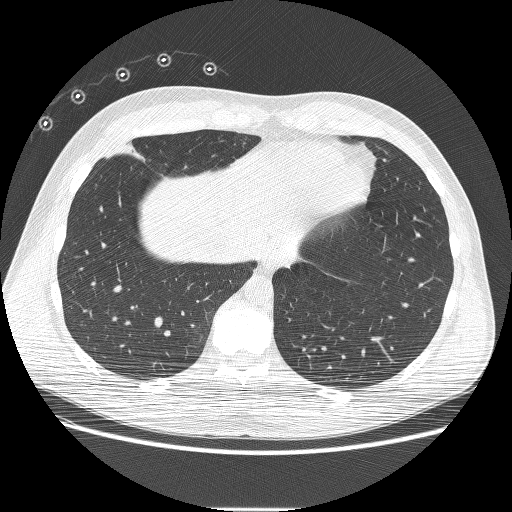
Slice 55/230 of a chest CT, counting up from the lowest; image width 375 mm, slice thickness 1.25 mm. Pulmonary nodule outlined by all four readers; box left=105, top=140, right=145, bottom=162 (the union of the readers' outlines on this slice); median longest diameter on this slice 25.5 mm (readers' outlines 22.2–28.9 mm). Median ratings and the readers' spread, for the whole nodule: texture 5/5 (solid) from all four readers; margin 4.5/5 at the median of four readers, spread 3/5 to 5/5 (circumscribed); median sphericity 3.5/5 (readers ranged 3/5 (ovoid) to 4/5); calcification absent from all four readers; internal structure soft tissue from all four readers; subtlety 5/5 from all four readers; malignancy likelihood 5/5 at the median of four readers, spread 4–5. Scale key (1–5): texture non-solid→solid, margin indistinct→circumscribed, sphericity linear→round, subtlety extremely subtle→obvious, malignancy likelihood highly unlikely→highly suspicious of cancer. Box edges are in pixels from the top-left corner of the image.
Scan settings: 120 kVp, BONE reconstruction kernel.